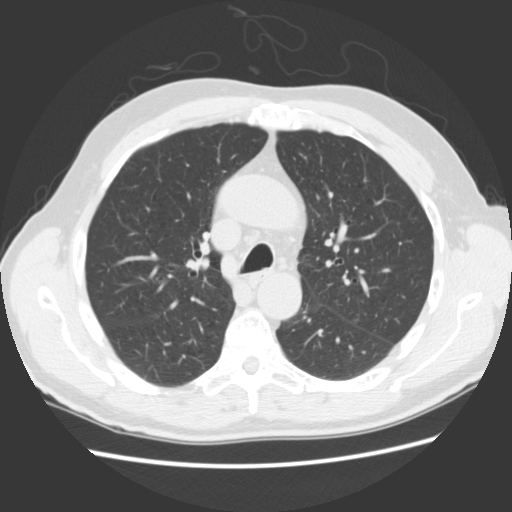
Chest CT, axial plane, 120 kVp, kernel STANDARD. Slice 108/157 from the bottom of the scan; thickness 2.50 mm; image width 360 mm.
Pulmonary nodule outlined by two of the four readers; box left=354, top=319, right=358, bottom=322 (the union of the readers' outlines on this slice); longest diameter on this slice 2.6 mm on average over the two outlines (2.2–3.0 mm). Ratings, by the readers' most common answer with dissent counted, for the whole nodule: texture split among the readers: 1/5 (non-solid) (one), 4/5 (one); margin 2/5, both readers agreeing; sphericity split among the readers: 2/5 (one), 5/5 (round) (one); calcification absent, both readers agreeing; internal structure soft tissue, both readers agreeing; subtlety split among the readers: 1/5 (one), 2/5 (one); malignancy likelihood split among the readers: 1/5 (one), 2/5 (one). Scale key (1–5): texture non-solid→solid, margin indistinct→circumscribed, sphericity linear→round, subtlety extremely subtle→obvious, malignancy likelihood highly unlikely→highly suspicious of cancer. Box edges are in pixels from the top-left corner of the image.